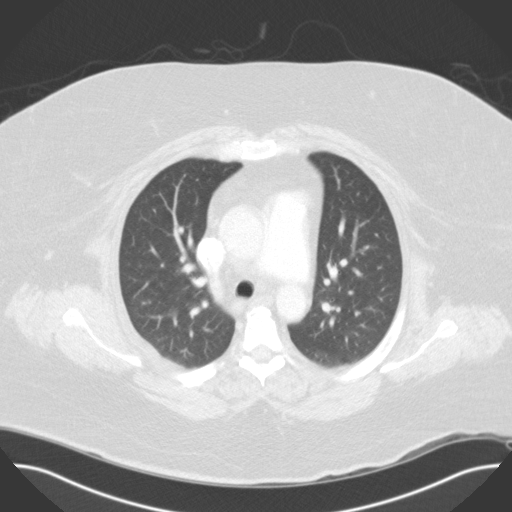
Axial chest CT slice 90 of 117 (counted from the lowest slice); 3.00 mm thick, image width 399 mm. No nodule 3 mm or larger was outlined here by any reader.
Tube voltage 120 kVp; convolution kernel B31f.